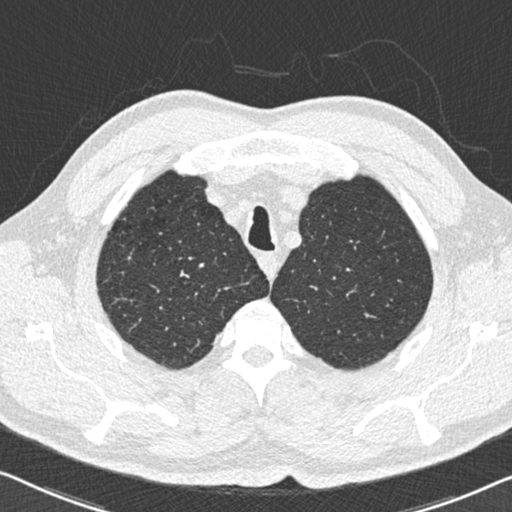
One axial slice (490 of 558, counting up from the lowest) of a chest CT acquired at 120 kVp with the B30f kernel; the image is 332 mm wide and the slice is 0.75 mm thick.
Pulmonary nodule, outlined by all four readers, one of them on this slice. Box on this slice left=196, top=340, right=200, bottom=346, the one reader's outline on this slice; longest diameter on this slice 4.3 mm. The readers' prevailing ratings and who disagreed, for the whole nodule: most readers (three of four) put texture at 5/5 (solid), others 4/5 (one); most readers (three of four) put margin at 4/5, others 5/5 (circumscribed) (one); sphericity 2/5 by three of four readers; the rest gave 5/5 (round) (one); calcification absent from all four readers; internal structure soft tissue, all four readers agreeing; subtlety 3/5 by two of four readers; the rest gave 4/5 (one), 5/5 (one); malignancy likelihood split among the readers: 2/5 (two), 3/5 (two). Scale key (1–5): texture non-solid→solid, margin indistinct→circumscribed, sphericity linear→round, subtlety extremely subtle→obvious, malignancy likelihood highly unlikely→highly suspicious of cancer. Box edges are in pixels from the top-left corner of the image.